Axial slice 229 of 493 of a chest CT (slice 1 is the lowest), reconstructed with the B30f kernel at 120 kVp; 0.75 mm slice thickness and 390 mm image width.
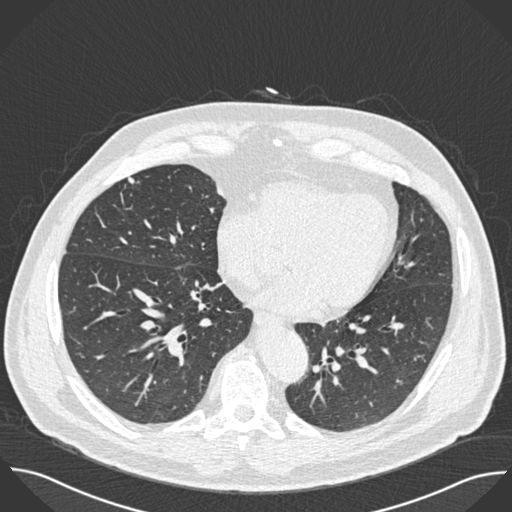
Pulmonary nodule at left=127, top=176, right=135, bottom=184 (box = the union of the readers' outlines on this slice), outlined by three of the four readers; the three outlines give a longest diameter on this slice between 6.1 and 6.8 mm. The readers' ratings, as ranges where they differ, for the whole nodule: texture 5/5 (solid) from all three readers; margin from 1/5 (indistinct) to 5/5 (circumscribed) across the three readers; sphericity from 3/5 (ovoid) to 4/5 across the three readers; calcification absent, all three readers agreeing; internal structure soft tissue, all three readers agreeing; subtlety 3–5/5 (the readers disagree); malignancy likelihood 3/5 from all three readers. Scale key (1–5): texture non-solid→solid, margin indistinct→circumscribed, sphericity linear→round, subtlety extremely subtle→obvious, malignancy likelihood highly unlikely→highly suspicious of cancer. Box edges are in pixels from the top-left corner of the image.